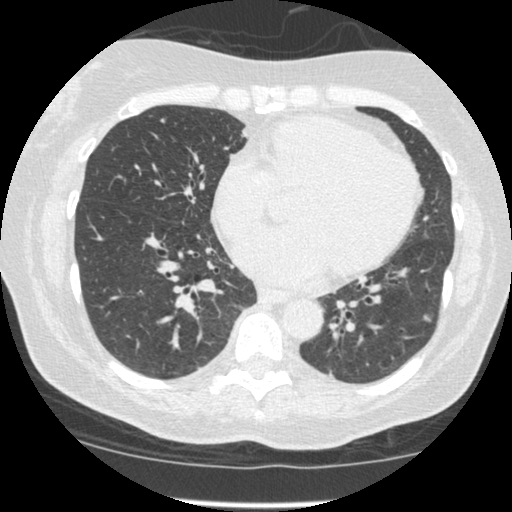
One axial slice (173 of 449, counting up from the lowest) of a chest CT acquired at 120 kVp with the STANDARD kernel; the image is 320 mm wide and the slice is 1.25 mm thick.
Pulmonary nodule, outlined by all four readers. Box on this slice left=423, top=314, right=432, bottom=323, the union of the readers' outlines on this slice; median longest diameter on this slice 6.3 mm (readers' outlines 3.5–7.1 mm). Ratings, median across the readers with their spread, for the whole nodule: texture 4.5/5 at the median of four readers, spread 1/5 (non-solid) to 5/5 (solid); median margin 4/5 (readers ranged 3/5 to 5/5 (circumscribed)); sphericity 4.5/5 at the median of four readers, spread 3/5 (ovoid) to 5/5 (round); calcification absent, all four readers agreeing; internal structure soft tissue from all four readers; median subtlety 3.5/5 (readers ranged 3–4); malignancy likelihood 3/5 from all four readers. Scale key (1–5): texture non-solid→solid, margin indistinct→circumscribed, sphericity linear→round, subtlety extremely subtle→obvious, malignancy likelihood highly unlikely→highly suspicious of cancer. Box edges are in pixels from the top-left corner of the image.